One axial slice (94 of 114, counting up from the lowest) of a chest CT acquired at 135 kVp with the FC01 kernel; the image is 364 mm wide and the slice is 3.00 mm thick.
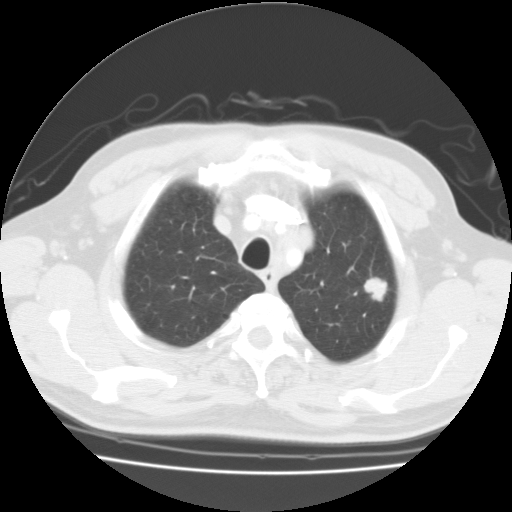
Pulmonary nodule at left=362, top=277, right=388, bottom=303 (box = the union of the readers' outlines on this slice), outlined by all four readers; the four outlines give a longest diameter on this slice between 17.2 and 22.1 mm. Ratings across the readers, for the whole nodule: texture from 4/5 to 5/5 (solid) across the four readers; margin from 3/5 to 5/5 (circumscribed) across the four readers; sphericity from 4/5 to 5/5 (round) across the four readers; calcification absent from all four readers; internal structure soft tissue from all four readers; subtlety 5/5, all four readers agreeing; malignancy likelihood from 4/5 to 5/5 across the four readers. Scale key (1–5): texture non-solid→solid, margin indistinct→circumscribed, sphericity linear→round, subtlety extremely subtle→obvious, malignancy likelihood highly unlikely→highly suspicious of cancer. Box edges are in pixels from the top-left corner of the image.